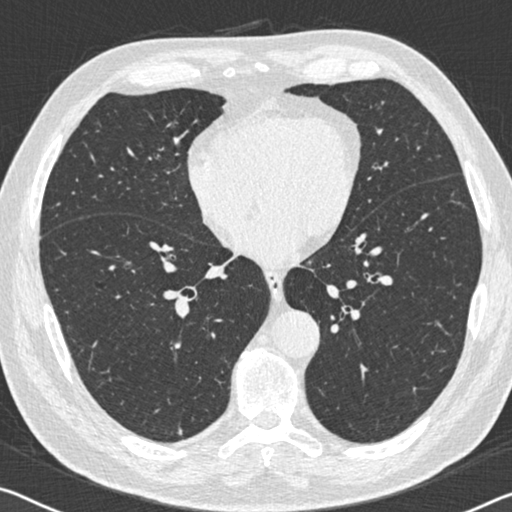
This is axial slice 254 of 536 (slice 1 is the lowest) of a chest CT; the image is 336 mm wide and the slice is 0.75 mm thick. Pulmonary nodule at left=177, top=427, right=183, bottom=436 (box = the union of the readers' outlines on this slice), outlined by three of the four readers; median longest diameter on this slice 5.0 mm (readers' outlines 3.5–6.2 mm). Median ratings and the readers' spread, for the whole nodule: texture 5/5 (solid) from all three readers; median margin 4/5 (readers ranged 3/5 to 4/5); sphericity 3/5 (ovoid) at the median of three readers, spread 3/5 (ovoid) to 4/5; calcification: absent (two), non-central calcification (one); internal structure soft tissue from all three readers; median subtlety 4/5 (readers ranged 3–5); malignancy likelihood 2/5 at the median of three readers, spread 2–3. Scale key (1–5): texture non-solid→solid, margin indistinct→circumscribed, sphericity linear→round, subtlety extremely subtle→obvious, malignancy likelihood highly unlikely→highly suspicious of cancer. Box edges are in pixels from the top-left corner of the image.
Tube voltage 120 kVp; convolution kernel B30f.